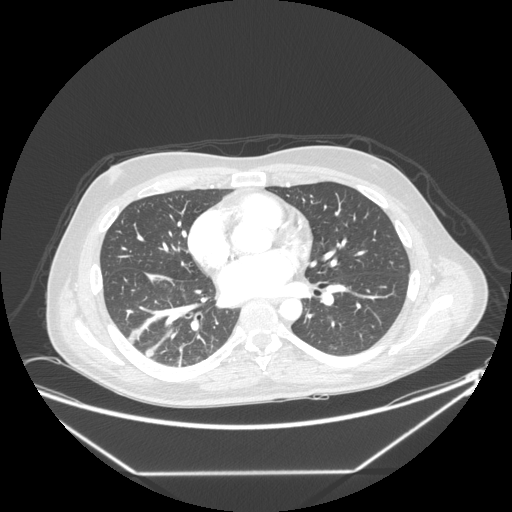
One axial slice (118 of 246, counting up from the lowest) of a chest CT acquired at 120 kVp with the STANDARD kernel; the image is 440 mm wide and the slice is 1.25 mm thick.
Pulmonary nodule outlined by all four readers; box left=145, top=349, right=155, bottom=358 (the union of the readers' outlines on this slice); the four outlines give a longest diameter on this slice between 8.2 and 8.8 mm. The readers' ratings, as ranges where they differ, for the whole nodule: texture 5/5 (solid), all four readers agreeing; margin from 4/5 to 5/5 (circumscribed) across the four readers; sphericity from 3/5 (ovoid) to 5/5 (round) across the four readers; calcification absent from all four readers; internal structure soft tissue, all four readers agreeing; subtlety rated between 3 and 4 out of 5 by the four readers; malignancy likelihood from 2/5 to 3/5 across the four readers. Scale key (1–5): texture non-solid→solid, margin indistinct→circumscribed, sphericity linear→round, subtlety extremely subtle→obvious, malignancy likelihood highly unlikely→highly suspicious of cancer. Box edges are in pixels from the top-left corner of the image.